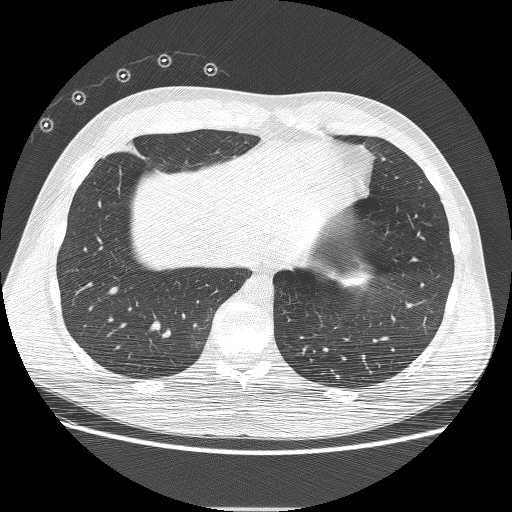
Axial chest CT slice 53 of 230 (counted from the lowest slice); tube voltage 120 kVp, convolution kernel BONE; slices 1.25 mm thick, image width 375 mm.
Pulmonary nodule at left=121, top=143, right=147, bottom=160 (box = the one reader's outline on this slice), outlined by all four readers, one of them on this slice; longest diameter on this slice 20.2 mm. Ratings, by the readers' most common answer with dissent counted, for the whole nodule: texture 5/5 (solid), all four readers agreeing; margin 5/5 (circumscribed) by two of four readers; the rest gave 3/5 (one), 4/5 (one); sphericity split among the readers: 3/5 (ovoid) (two), 4/5 (two); calcification absent, all four readers agreeing; internal structure soft tissue from all four readers; subtlety 5/5, all four readers agreeing; malignancy likelihood 5/5 by three of four readers; the rest gave 4/5 (one). Scale key (1–5): texture non-solid→solid, margin indistinct→circumscribed, sphericity linear→round, subtlety extremely subtle→obvious, malignancy likelihood highly unlikely→highly suspicious of cancer. Box edges are in pixels from the top-left corner of the image.